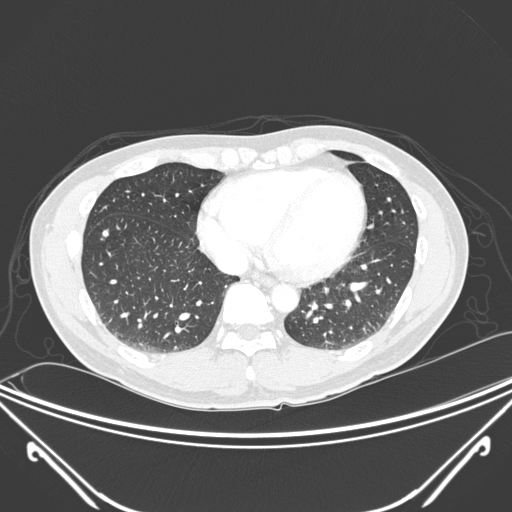
Axial chest CT slice 93 of 325 (counted from the lowest slice); tube voltage 120 kVp, convolution kernel D; slices 1.00 mm thick, image width 400 mm.
Pulmonary nodule at left=102, top=230, right=108, bottom=237 (box = the union of the readers' outlines on this slice), outlined by two of the four readers; median longest diameter on this slice 5.6 mm (readers' outlines 5.5–5.6 mm). Median ratings and the readers' spread, for the whole nodule: texture 5/5 (solid), both readers agreeing; median margin 4.5/5 (readers ranged 4/5 to 5/5 (circumscribed)); sphericity 4/5 from both readers; calcification absent, both readers agreeing; internal structure soft tissue from both readers; subtlety 5/5, both readers agreeing; median malignancy likelihood 3.5/5 (readers ranged 3–4). Scale key (1–5): texture non-solid→solid, margin indistinct→circumscribed, sphericity linear→round, subtlety extremely subtle→obvious, malignancy likelihood highly unlikely→highly suspicious of cancer. Box edges are in pixels from the top-left corner of the image.